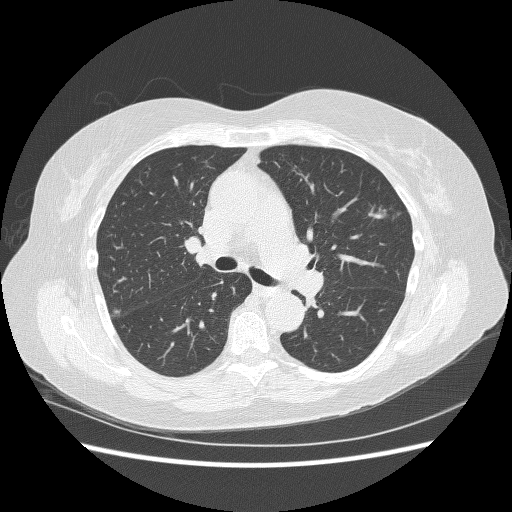
One axial slice (154 of 240, counting up from the lowest) of a chest CT acquired at 120 kVp with the BONE kernel; the image is 360 mm wide and the slice is 1.25 mm thick.
Pulmonary nodule at left=114, top=308, right=120, bottom=313 (box = that reader's outline on this slice), outlined by one of the four readers; longest diameter on this slice 5.1 mm. That reader's ratings, for the whole nodule: texture 5/5 (solid); margin 5/5 (circumscribed); sphericity 3/5 (ovoid); calcification absent; internal structure soft tissue; subtlety 4/5; malignancy likelihood 2/5. Scale key (1–5): texture non-solid→solid, margin indistinct→circumscribed, sphericity linear→round, subtlety extremely subtle→obvious, malignancy likelihood highly unlikely→highly suspicious of cancer. Box edges are in pixels from the top-left corner of the image.